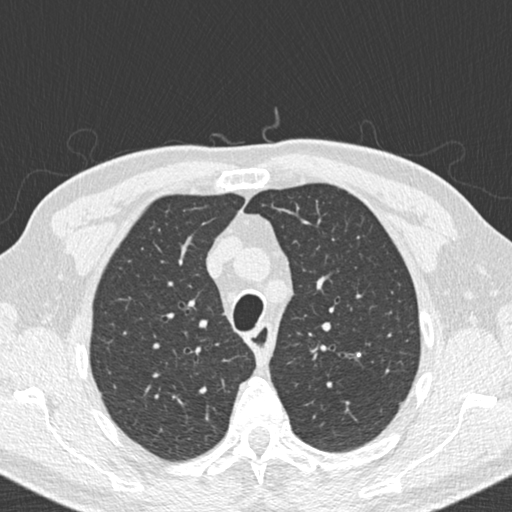
Axial chest CT slice 153 of 197 (counted from the lowest slice); 2.00 mm thick, image width 320 mm. Pulmonary nodule, outlined by all four readers. Box on this slice left=355, top=352, right=362, bottom=358, the union of the readers' outlines on this slice; median longest diameter on this slice 4.1 mm (readers' outlines 1.8–4.2 mm). Ratings, median across the readers with their spread, for the whole nodule: texture 5/5 (solid) from all four readers; margin 5/5 (circumscribed), all four readers agreeing; sphericity 4.5/5 at the median of four readers, spread 4/5 to 5/5 (round); calcification solid calcification, all four readers agreeing; internal structure soft tissue, all four readers agreeing; median subtlety 5/5 (readers ranged 4–5); malignancy likelihood 1/5 from all four readers. Scale key (1–5): texture non-solid→solid, margin indistinct→circumscribed, sphericity linear→round, subtlety extremely subtle→obvious, malignancy likelihood highly unlikely→highly suspicious of cancer. Box edges are in pixels from the top-left corner of the image.
Acquired at 120 kVp and reconstructed with the B30f kernel.